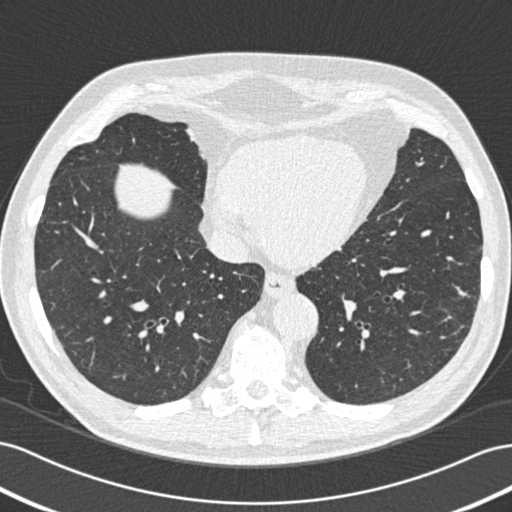
Axial slice 188 of 506 of a chest CT (slice 1 is the lowest), reconstructed with the B30f kernel at 120 kVp; 0.75 mm slice thickness and 358 mm image width.
Pulmonary nodule, outlined by all four readers, three of them on this slice. Box on this slice left=458, top=290, right=467, bottom=296, the union of the readers' outlines on this slice; longest diameter on this slice 5.7 mm on average over the three outlines (5.3–6.3 mm). Ratings, by the readers' most common answer with dissent counted, for the whole nodule: texture 5/5 (solid), all four readers agreeing; margin 5/5 (circumscribed) by two of four readers; the rest gave 3/5 (one), 4/5 (one); sphericity 3/5 (ovoid) by three of four readers; the rest gave 5/5 (round) (one); calcification absent from all four readers; internal structure soft tissue, all four readers agreeing; subtlety split among the readers: 2/5 (two), 3/5 (two); malignancy likelihood 3/5 by two of four readers; the rest gave 1/5 (one), 2/5 (one). Scale key (1–5): texture non-solid→solid, margin indistinct→circumscribed, sphericity linear→round, subtlety extremely subtle→obvious, malignancy likelihood highly unlikely→highly suspicious of cancer. Box edges are in pixels from the top-left corner of the image.